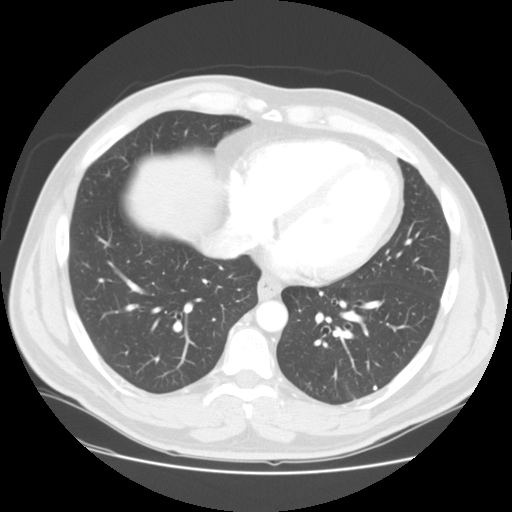
Axial slice 67 of 139 of a chest CT (slice 1 is the lowest), reconstructed with the STANDARD kernel at 120 kVp; 2.50 mm slice thickness and 380 mm image width.
Pulmonary nodule outlined by two of the four readers; box left=373, top=385, right=377, bottom=391 (the union of the readers' outlines on this slice); longest diameter on this slice 4.7 mm on average over the two outlines (4.7 mm). The readers' prevailing ratings and who disagreed, for the whole nodule: texture 5/5 (solid) from both readers; margin 5/5 (circumscribed) from both readers; sphericity split among the readers: 4/5 (one), 5/5 (round) (one); calcification solid calcification, both readers agreeing; internal structure soft tissue, both readers agreeing; subtlety split among the readers: 3/5 (one), 5/5 (one); malignancy likelihood 1/5, both readers agreeing. Scale key (1–5): texture non-solid→solid, margin indistinct→circumscribed, sphericity linear→round, subtlety extremely subtle→obvious, malignancy likelihood highly unlikely→highly suspicious of cancer. Box edges are in pixels from the top-left corner of the image.